Axial slice 82 of 127 of a chest CT (slice 1 is the lowest), reconstructed with the BONE kernel at 140 kVp; 2.50 mm slice thickness and 268 mm image width.
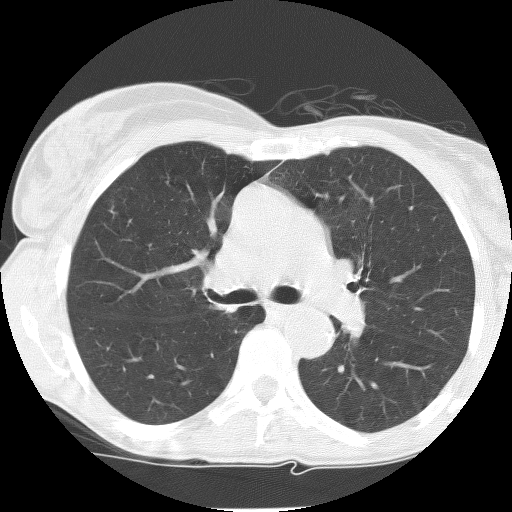
No nodule of 3 mm or larger was outlined by any of the four readers on this slice.